Axial slice 468 of 501 of a chest CT (slice 1 is the lowest), reconstructed with the STANDARD kernel at 140 kVp; 1.25 mm slice thickness and 360 mm image width.
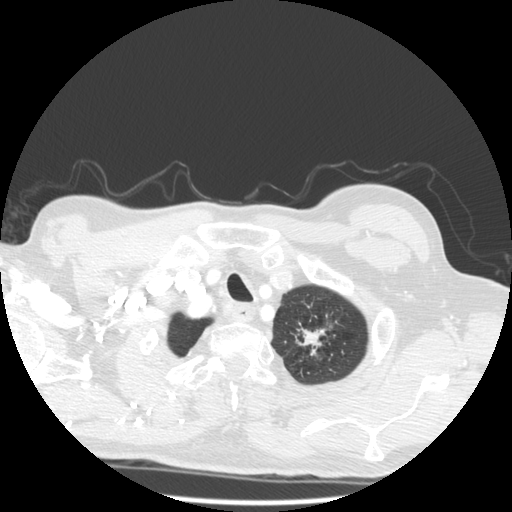
Pulmonary nodule outlined by three of the four readers; box left=295, top=328, right=327, bottom=356 (the union of the readers' outlines on this slice); median longest diameter on this slice 17.7 mm (readers' outlines 16.2–24.1 mm). Ratings, median across the readers with their spread, for the whole nodule: median texture 5/5 (solid) (readers ranged 4/5 to 5/5 (solid)); margin 3/5 at the median of three readers, spread 1/5 (indistinct) to 5/5 (circumscribed); sphericity 3/5 (ovoid) at the median of three readers, spread 2/5 to 5/5 (round); calcification absent from all three readers; internal structure soft tissue from all three readers; subtlety 5/5, all three readers agreeing; malignancy likelihood 5/5 at the median of three readers, spread 4–5. Scale key (1–5): texture non-solid→solid, margin indistinct→circumscribed, sphericity linear→round, subtlety extremely subtle→obvious, malignancy likelihood highly unlikely→highly suspicious of cancer. Box edges are in pixels from the top-left corner of the image.